Axial chest CT slice 445 of 541 (counted from the lowest slice); tube voltage 120 kVp, convolution kernel STANDARD; slices 1.25 mm thick, image width 400 mm.
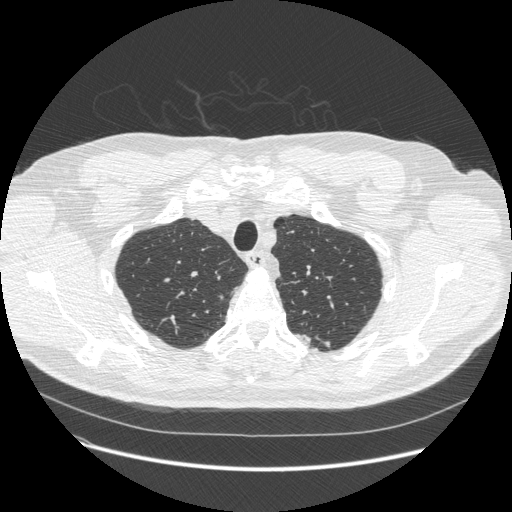
Pulmonary nodule at left=219, top=295, right=224, bottom=300 (box = the union of the readers' outlines on this slice), outlined by all four readers, three of them on this slice; longest diameter on this slice 4.3 mm on average over the three outlines (3.9–4.6 mm). The readers' prevailing ratings and who disagreed, for the whole nodule: most readers (three of four) put texture at 5/5 (solid), others 4/5 (one); most readers (three of four) put margin at 4/5, others 2/5 (one); sphericity split among the readers: 3/5 (ovoid) (two), 4/5 (two); calcification absent from all four readers; internal structure soft tissue, all four readers agreeing; subtlety split among the readers: 2/5 (two), 5/5 (two); malignancy likelihood 3/5 by two of four readers; the rest gave 2/5 (one), 5/5 (one). Scale key (1–5): texture non-solid→solid, margin indistinct→circumscribed, sphericity linear→round, subtlety extremely subtle→obvious, malignancy likelihood highly unlikely→highly suspicious of cancer. Box edges are in pixels from the top-left corner of the image.